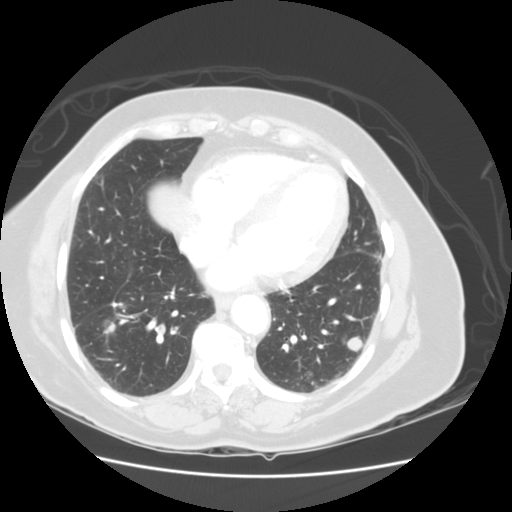
This is axial slice 38 of 114 (slice 1 is the lowest) of a chest CT; the image is 360 mm wide and the slice is 2.50 mm thick. Pulmonary nodule, outlined by two of the four readers. Box on this slice left=347, top=336, right=363, bottom=351, the union of the readers' outlines on this slice; median longest diameter on this slice 11.3 mm (readers' outlines 10.8–11.8 mm). Ratings, median across the readers with their spread, for the whole nodule: texture 5/5 (solid), both readers agreeing; margin 4/5 from both readers; sphericity 3/5 (ovoid) from both readers; calcification absent, both readers agreeing; internal structure soft tissue, both readers agreeing; subtlety 5/5, both readers agreeing; malignancy likelihood 5/5, both readers agreeing. Scale key (1–5): texture non-solid→solid, margin indistinct→circumscribed, sphericity linear→round, subtlety extremely subtle→obvious, malignancy likelihood highly unlikely→highly suspicious of cancer. Box edges are in pixels from the top-left corner of the image.
Tube voltage 120 kVp; convolution kernel STANDARD.